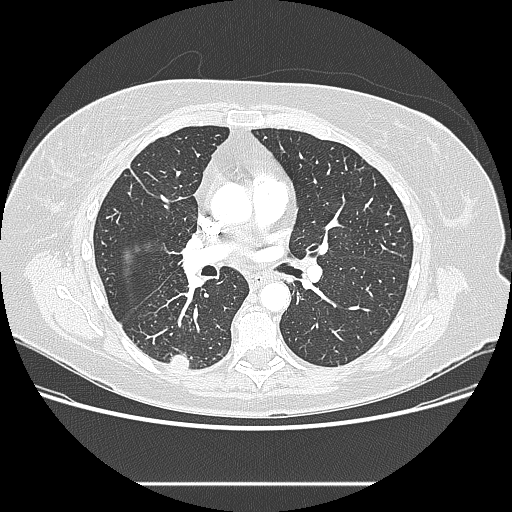
This is axial slice 134 of 238 (slice 1 is the lowest) of a chest CT; the image is 380 mm wide and the slice is 1.25 mm thick. Pulmonary nodule, outlined by all four readers. Box on this slice left=168, top=354, right=189, bottom=370, the union of the readers' outlines on this slice; median longest diameter on this slice 15.1 mm (readers' outlines 14.8–16.4 mm). Ratings, median across the readers with their spread, for the whole nodule: texture 5/5 (solid) from all four readers; median margin 5/5 (circumscribed) (readers ranged 4/5 to 5/5 (circumscribed)); sphericity 5/5 (round) at the median of four readers, spread 3/5 (ovoid) to 5/5 (round); calcification absent, all four readers agreeing; internal structure soft tissue, all four readers agreeing; subtlety 4.5/5 at the median of four readers, spread 3–5; median malignancy likelihood 3/5 (readers ranged 2–4). Scale key (1–5): texture non-solid→solid, margin indistinct→circumscribed, sphericity linear→round, subtlety extremely subtle→obvious, malignancy likelihood highly unlikely→highly suspicious of cancer. Box edges are in pixels from the top-left corner of the image.
Tube voltage 120 kVp; convolution kernel LUNG.